One axial slice (366 of 490, counting up from the lowest) of a chest CT acquired at 120 kVp with the STANDARD kernel; the image is 330 mm wide and the slice is 1.25 mm thick.
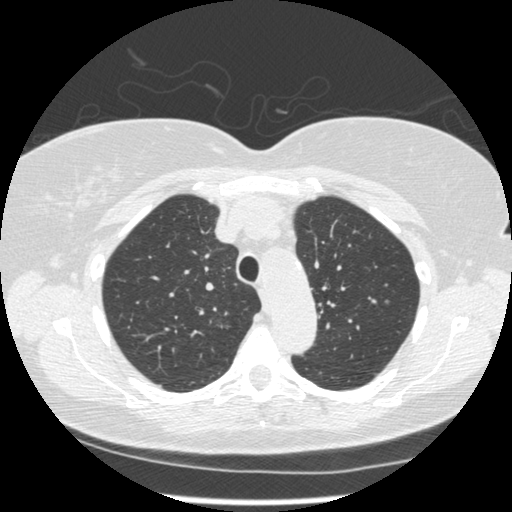
Pulmonary nodule, outlined by two of the four readers. Box on this slice left=384, top=299, right=390, bottom=304, the union of the readers' outlines on this slice; median longest diameter on this slice 3.9 mm (readers' outlines 3.8–4.1 mm). Median ratings and the readers' spread, for the whole nodule: texture 5/5 (solid), both readers agreeing; median margin 4/5 (readers ranged 3/5 to 5/5 (circumscribed)); sphericity 4.5/5 at the median of two readers, spread 4/5 to 5/5 (round); calcification absent, both readers agreeing; internal structure soft tissue, both readers agreeing; median subtlety 4/5 (readers ranged 3–5); malignancy likelihood 3/5, both readers agreeing. Scale key (1–5): texture non-solid→solid, margin indistinct→circumscribed, sphericity linear→round, subtlety extremely subtle→obvious, malignancy likelihood highly unlikely→highly suspicious of cancer. Box edges are in pixels from the top-left corner of the image.